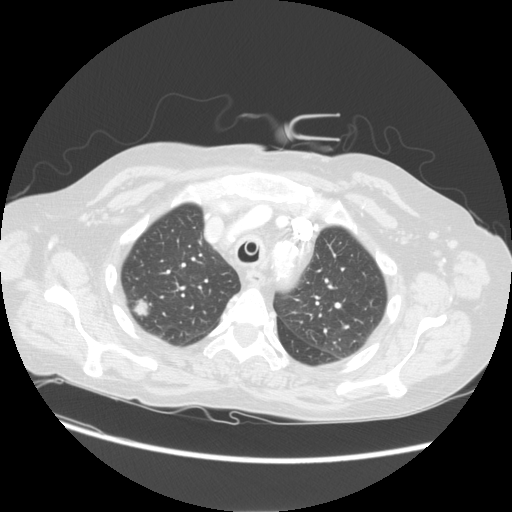
This is axial slice 94 of 113 (slice 1 is the lowest) of a chest CT; the image is 380 mm wide and the slice is 2.50 mm thick. Pulmonary nodule at left=131, top=298, right=151, bottom=321 (box = the union of the readers' outlines on this slice), outlined by all four readers; the four outlines give a longest diameter on this slice between 13.4 and 17.2 mm. The readers' ratings, as ranges where they differ, for the whole nodule: texture 5/5 (solid), all four readers agreeing; margin from 2/5 to 5/5 (circumscribed) across the four readers; sphericity from 3/5 (ovoid) to 5/5 (round) across the four readers; calcification absent from all four readers; internal structure soft tissue, all four readers agreeing; subtlety 5/5 from all four readers; malignancy likelihood 3–5/5 (the readers disagree). Scale key (1–5): texture non-solid→solid, margin indistinct→circumscribed, sphericity linear→round, subtlety extremely subtle→obvious, malignancy likelihood highly unlikely→highly suspicious of cancer. Box edges are in pixels from the top-left corner of the image.
Tube voltage 120 kVp; convolution kernel STANDARD.